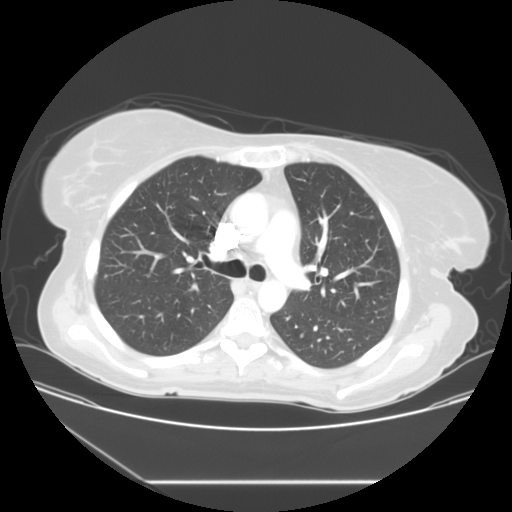
Axial chest CT slice 81 of 117 (counted from the lowest slice); tube voltage 120 kVp, convolution kernel STANDARD; slices 2.50 mm thick, image width 400 mm.
Pulmonary nodule at left=371, top=216, right=373, bottom=219 (box = the union of the readers' outlines on this slice), outlined by two of the four readers; median longest diameter on this slice 2.5 mm (readers' outlines 2.2–2.8 mm). Ratings, median across the readers with their spread, for the whole nodule: texture 5/5 (solid), both readers agreeing; margin 5/5 (circumscribed), both readers agreeing; sphericity 5/5 (round), both readers agreeing; calcification absent, both readers agreeing; internal structure soft tissue from both readers; subtlety 3/5 from both readers; median malignancy likelihood 2.5/5 (readers ranged 2–3). Scale key (1–5): texture non-solid→solid, margin indistinct→circumscribed, sphericity linear→round, subtlety extremely subtle→obvious, malignancy likelihood highly unlikely→highly suspicious of cancer. Box edges are in pixels from the top-left corner of the image.